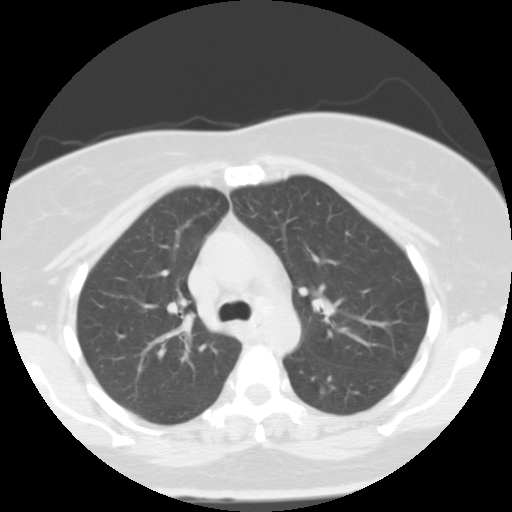
Slice 71/105 of a chest CT, counting up from the lowest; image width 336 mm, slice thickness 3.00 mm. Pulmonary nodule outlined by three of the four readers, one of them on this slice; box left=320, top=388, right=325, bottom=394 (the one reader's outline on this slice); longest diameter on this slice 4.7 mm. Median ratings and the readers' spread, for the whole nodule: median texture 5/5 (solid) (readers ranged 4/5 to 5/5 (solid)); margin 4/5 at the median of three readers, spread 4/5 to 5/5 (circumscribed); sphericity 5/5 (round) at the median of three readers, spread 4/5 to 5/5 (round); calcification non-central calcification from all three readers; internal structure soft tissue, all three readers agreeing; subtlety 3/5 at the median of three readers, spread 2–5; malignancy likelihood 3/5 at the median of three readers, spread 2–3. Scale key (1–5): texture non-solid→solid, margin indistinct→circumscribed, sphericity linear→round, subtlety extremely subtle→obvious, malignancy likelihood highly unlikely→highly suspicious of cancer. Box edges are in pixels from the top-left corner of the image.
Scan settings: 135 kVp, FC01 reconstruction kernel.